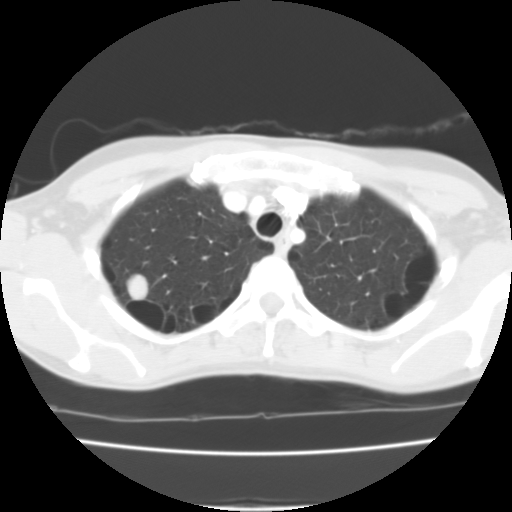
Axial chest CT slice 91 of 112 (counted from the lowest slice); tube voltage 135 kVp, convolution kernel FC01; slices 3.00 mm thick, image width 293 mm.
Pulmonary nodule, outlined by all four readers. Box on this slice left=126, top=273, right=150, bottom=301, the union of the readers' outlines on this slice; longest diameter on this slice 14.7–17.4 mm across the four outlines. The readers' ratings, as ranges where they differ, for the whole nodule: texture 5/5 (solid), all four readers agreeing; margin from 4/5 to 5/5 (circumscribed) across the four readers; sphericity from 4/5 to 5/5 (round) across the four readers; calcification absent from all four readers; internal structure soft tissue, all four readers agreeing; subtlety 5/5 from all four readers; malignancy likelihood 3–5/5 (the readers disagree). Scale key (1–5): texture non-solid→solid, margin indistinct→circumscribed, sphericity linear→round, subtlety extremely subtle→obvious, malignancy likelihood highly unlikely→highly suspicious of cancer. Box edges are in pixels from the top-left corner of the image.